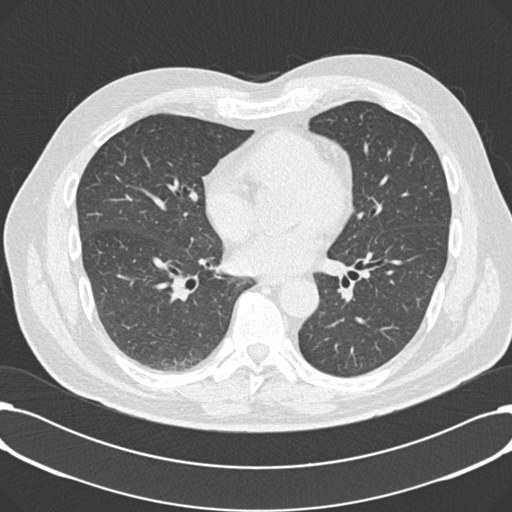
Axial slice 89 of 195 of a chest CT (slice 1 is the lowest), reconstructed with the B30f kernel at 120 kVp; 2.00 mm slice thickness and 370 mm image width.
No nodule of 3 mm or larger was outlined by any of the four readers on this slice.